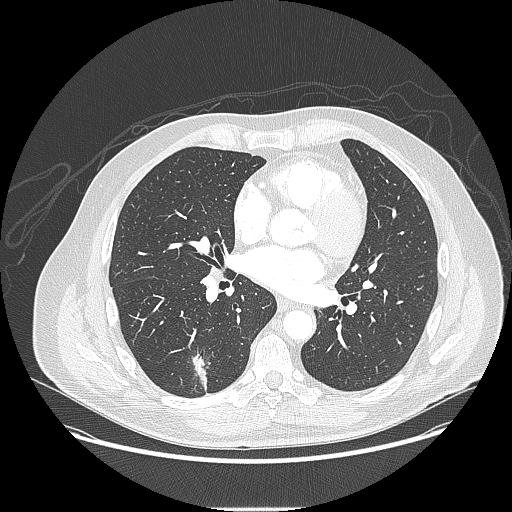
Slice 91/214 of a chest CT, counting up from the lowest; image width 420 mm, slice thickness 1.25 mm. Pulmonary nodule at left=191, top=353, right=208, bottom=385 (box = the union of the readers' outlines on this slice), outlined by all four readers, three of them on this slice; longest diameter on this slice 18.9–27.3 mm across the three outlines. Ratings across the readers, for the whole nodule: texture from 4/5 to 5/5 (solid) across the four readers; margin from 1/5 (indistinct) to 4/5 across the four readers; sphericity from 2/5 to 3/5 (ovoid) across the four readers; calcification absent, all four readers agreeing; internal structure soft tissue from all four readers; subtlety 4–5/5 (the readers disagree); malignancy likelihood rated between 3 and 4 out of 5 by the four readers. Scale key (1–5): texture non-solid→solid, margin indistinct→circumscribed, sphericity linear→round, subtlety extremely subtle→obvious, malignancy likelihood highly unlikely→highly suspicious of cancer. Box edges are in pixels from the top-left corner of the image.
Scan settings: 120 kVp, LUNG reconstruction kernel.